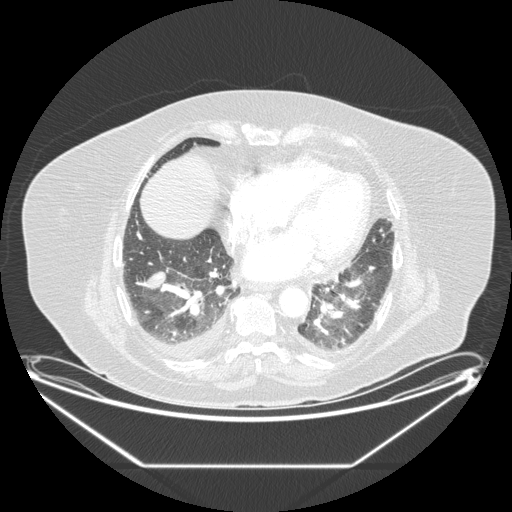
Slice 69/206 of a chest CT, counting up from the lowest; image width 460 mm, slice thickness 1.25 mm. Pulmonary nodule, outlined by all four readers. Box on this slice left=146, top=271, right=167, bottom=290, the union of the readers' outlines on this slice; median longest diameter on this slice 20.7 mm (readers' outlines 18.8–21.9 mm). Median ratings and the readers' spread, for the whole nodule: median texture 5/5 (solid) (readers ranged 4/5 to 5/5 (solid)); margin 4/5, all four readers agreeing; sphericity 3/5 (ovoid) at the median of four readers, spread 3/5 (ovoid) to 5/5 (round); calcification absent from all four readers; internal structure soft tissue from all four readers; median subtlety 5/5 (readers ranged 4–5); malignancy likelihood 4.5/5 at the median of four readers, spread 3–5. Scale key (1–5): texture non-solid→solid, margin indistinct→circumscribed, sphericity linear→round, subtlety extremely subtle→obvious, malignancy likelihood highly unlikely→highly suspicious of cancer. Box edges are in pixels from the top-left corner of the image.
Acquired at 120 kVp and reconstructed with the STANDARD kernel.